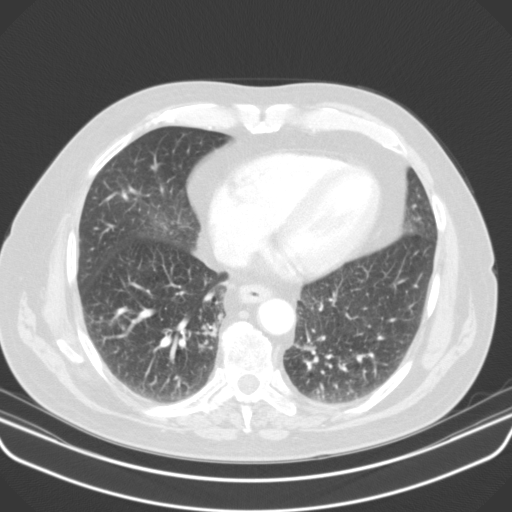
Chest CT, axial plane, 130 kVp, kernel B31s. Slice 47/107 from the bottom of the scan; thickness 3.00 mm; image width 380 mm.
Pulmonary nodule outlined by one of the four readers; box left=212, top=312, right=222, bottom=336 (that reader's outline on this slice); longest diameter on this slice 19.0 mm. That reader's ratings, for the whole nodule: texture 4/5; margin 4/5; sphericity 3/5 (ovoid); calcification absent; internal structure soft tissue; subtlety 4/5; malignancy likelihood 3/5. Scale key (1–5): texture non-solid→solid, margin indistinct→circumscribed, sphericity linear→round, subtlety extremely subtle→obvious, malignancy likelihood highly unlikely→highly suspicious of cancer. Box edges are in pixels from the top-left corner of the image.